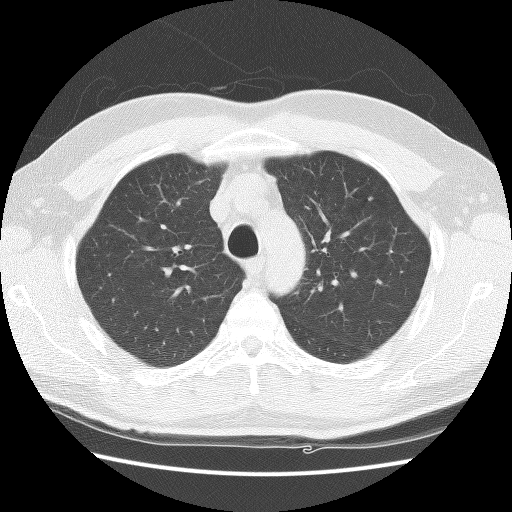
Slice 99/127 of a chest CT, counting up from the lowest; image width 340 mm, slice thickness 2.50 mm. Pulmonary nodule at left=368, top=196, right=373, bottom=201 (box = that reader's outline on this slice), outlined by one of the four readers; longest diameter on this slice 4.3 mm. Ratings by that reader, for the whole nodule: texture 5/5 (solid); margin 4/5; sphericity 3/5 (ovoid); calcification absent; internal structure soft tissue; subtlety 4/5; malignancy likelihood 2/5. Scale key (1–5): texture non-solid→solid, margin indistinct→circumscribed, sphericity linear→round, subtlety extremely subtle→obvious, malignancy likelihood highly unlikely→highly suspicious of cancer. Box edges are in pixels from the top-left corner of the image.
Scan settings: 140 kVp, BONE reconstruction kernel.